Axial slice 191 of 312 of a chest CT (slice 1 is the lowest), reconstructed with the B45f kernel at 120 kVp; 1.00 mm slice thickness and 340 mm image width.
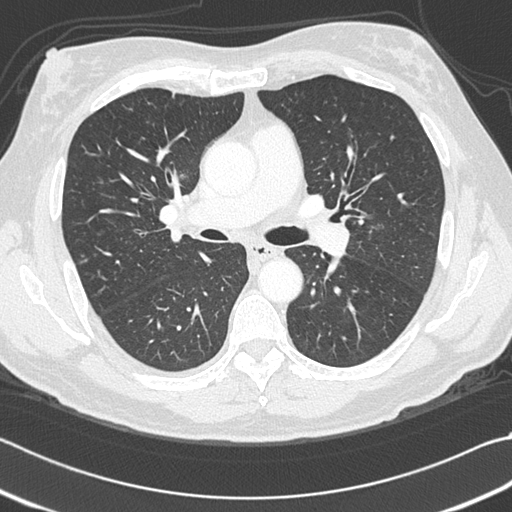
Pulmonary nodule at left=98, top=179, right=104, bottom=184 (box = that reader's outline on this slice), outlined by one of the four readers; longest diameter on this slice 4.3 mm. Ratings by that reader, for the whole nodule: texture 1/5 (non-solid); margin 3/5; sphericity 4/5; calcification absent; internal structure soft tissue; subtlety 1/5; malignancy likelihood 3/5. Scale key (1–5): texture non-solid→solid, margin indistinct→circumscribed, sphericity linear→round, subtlety extremely subtle→obvious, malignancy likelihood highly unlikely→highly suspicious of cancer. Box edges are in pixels from the top-left corner of the image.